Chest CT, axial plane, 135 kVp, kernel FC01. Slice 64/115 from the bottom of the scan; thickness 3.00 mm; image width 369 mm.
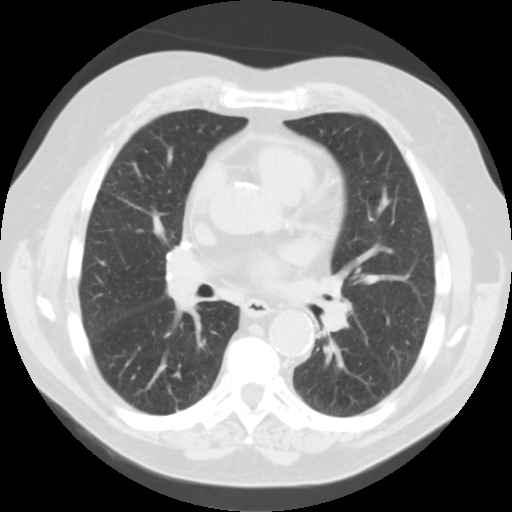
Pulmonary nodule outlined by three of the four readers, two of them on this slice; box left=101, top=261, right=106, bottom=266 (the union of the readers' outlines on this slice); longest diameter on this slice 4.1 mm on average over the two outlines (3.6–4.6 mm). Ratings, by the readers' most common answer with dissent counted, for the whole nodule: texture split among the readers: 3/5 (part-solid) (one), 4/5 (one), 5/5 (solid) (one); margin 4/5 by two of three readers; the rest gave 3/5 (one); sphericity 5/5 (round) by two of three readers; the rest gave 3/5 (ovoid) (one); calcification absent, all three readers agreeing; internal structure soft tissue, all three readers agreeing; subtlety split among the readers: 3/5 (one), 4/5 (one), 5/5 (one); most readers (two of three) put malignancy likelihood at 3/5, others 2/5 (one). Scale key (1–5): texture non-solid→solid, margin indistinct→circumscribed, sphericity linear→round, subtlety extremely subtle→obvious, malignancy likelihood highly unlikely→highly suspicious of cancer. Box edges are in pixels from the top-left corner of the image.